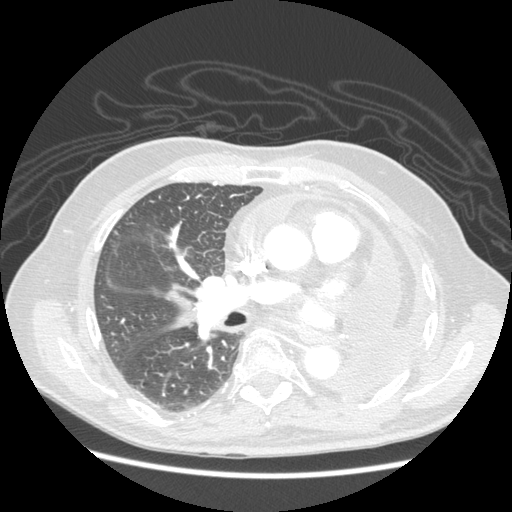
Chest CT, axial plane, 120 kVp, kernel STANDARD. Slice 125/214 from the bottom of the scan; thickness 1.25 mm; image width 360 mm.
The readers outlined no nodule of 3 mm or more on this slice.